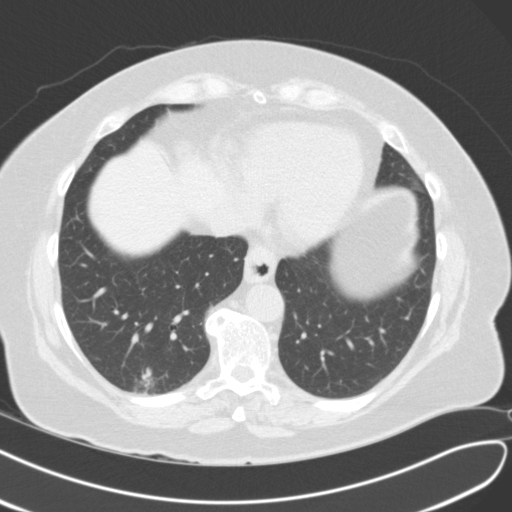
Slice 39/106 of a chest CT, counting up from the lowest; image width 361 mm, slice thickness 3.00 mm. Pulmonary nodule, outlined by all four readers. Box on this slice left=133, top=367, right=154, bottom=394, the union of the readers' outlines on this slice; longest diameter on this slice 11.4 mm on average over the four outlines (2.5–19.0 mm). The readers' prevailing ratings and who disagreed, for the whole nodule: most readers (three of four) put texture at 5/5 (solid), others 4/5 (one); margin 4/5 by two of four readers; the rest gave 3/5 (one), 5/5 (circumscribed) (one); sphericity 5/5 (round) by three of four readers; the rest gave 4/5 (one); calcification absent from all four readers; internal structure soft tissue by three of four readers, air (one); subtlety 5/5 by three of four readers; the rest gave 4/5 (one); malignancy likelihood 3/5 by two of four readers; the rest gave 1/5 (one), 5/5 (one). Scale key (1–5): texture non-solid→solid, margin indistinct→circumscribed, sphericity linear→round, subtlety extremely subtle→obvious, malignancy likelihood highly unlikely→highly suspicious of cancer. Box edges are in pixels from the top-left corner of the image.
Scan settings: 120 kVp, B31f reconstruction kernel.